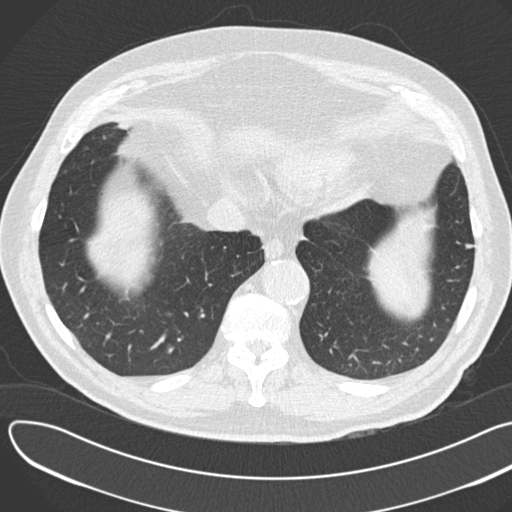
Axial chest CT slice 55 of 190 (counted from the lowest slice); 2.00 mm thick, image width 380 mm. Pulmonary nodule, outlined by one of the four readers. Box on this slice left=464, top=244, right=474, bottom=249, that reader's outline on this slice; longest diameter on this slice 7.7 mm. That reader's ratings, for the whole nodule: texture 4/5; margin 4/5; sphericity 3/5 (ovoid); calcification absent; internal structure soft tissue; subtlety 3/5; malignancy likelihood 3/5. Scale key (1–5): texture non-solid→solid, margin indistinct→circumscribed, sphericity linear→round, subtlety extremely subtle→obvious, malignancy likelihood highly unlikely→highly suspicious of cancer. Box edges are in pixels from the top-left corner of the image.
Acquired at 120 kVp and reconstructed with the B30f kernel.